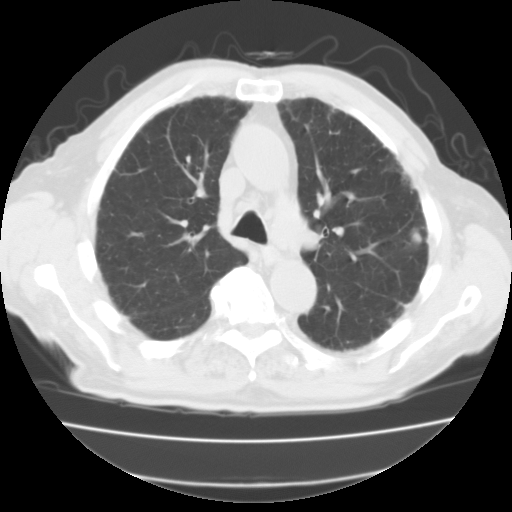
This is axial slice 69 of 111 (slice 1 is the lowest) of a chest CT; the image is 366 mm wide and the slice is 3.00 mm thick. Two pulmonary nodules are outlined on this slice; from the image's left to its right: (1) Pulmonary nodule at left=388, top=318, right=393, bottom=323 (box = the one reader's outline on this slice), outlined by all four readers, one of them on this slice; longest diameter on this slice 4.6 mm. Median ratings and the readers' spread, for the whole nodule: texture 5/5 (solid), all four readers agreeing; margin 5/5 (circumscribed) from all four readers; sphericity 5/5 (round), all four readers agreeing; calcification solid calcification from all four readers; internal structure soft tissue, all four readers agreeing; subtlety 5/5, all four readers agreeing; malignancy likelihood 1/5, all four readers agreeing. (2) Pulmonary nodule, outlined by all four readers. Box on this slice left=409, top=228, right=423, bottom=244, the union of the readers' outlines on this slice; longest diameter on this slice 9.3–12.5 mm across the four outlines. The readers' ratings, as ranges where they differ, for the whole nodule: texture 5/5 (solid), all four readers agreeing; margin 5/5 (circumscribed) from all four readers; sphericity from 3/5 (ovoid) to 5/5 (round) across the four readers; calcification absent from all four readers; internal structure soft tissue from all four readers; subtlety 5/5, all four readers agreeing; malignancy likelihood rated between 2 and 5 out of 5 by the four readers. Scale key (1–5): texture non-solid→solid, margin indistinct→circumscribed, sphericity linear→round, subtlety extremely subtle→obvious, malignancy likelihood highly unlikely→highly suspicious of cancer. Box edges are in pixels from the top-left corner of the image.
Acquired at 135 kVp and reconstructed with the FC01 kernel.